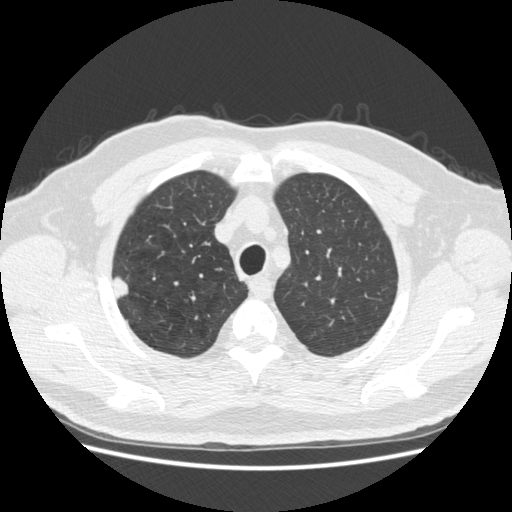
Axial chest CT slice 375 of 465 (counted from the lowest slice); 1.25 mm thick, image width 360 mm. Pulmonary nodule at left=111, top=275, right=130, bottom=300 (box = the union of the readers' outlines on this slice), outlined by all four readers; median longest diameter on this slice 17.0 mm (readers' outlines 14.8–18.7 mm). Median ratings and the readers' spread, for the whole nodule: texture 5/5 (solid), all four readers agreeing; median margin 5/5 (circumscribed) (readers ranged 4/5 to 5/5 (circumscribed)); sphericity 3.5/5 at the median of four readers, spread 3/5 (ovoid) to 5/5 (round); calcification absent from all four readers; internal structure soft tissue, all four readers agreeing; subtlety 5/5 at the median of four readers, spread 4–5; malignancy likelihood 4/5 at the median of four readers, spread 2–5. Scale key (1–5): texture non-solid→solid, margin indistinct→circumscribed, sphericity linear→round, subtlety extremely subtle→obvious, malignancy likelihood highly unlikely→highly suspicious of cancer. Box edges are in pixels from the top-left corner of the image.
Acquired at 120 kVp and reconstructed with the STANDARD kernel.